Chest CT, axial plane, 120 kVp, kernel STANDARD. Slice 245/506 from the bottom of the scan; thickness 1.25 mm; image width 340 mm.
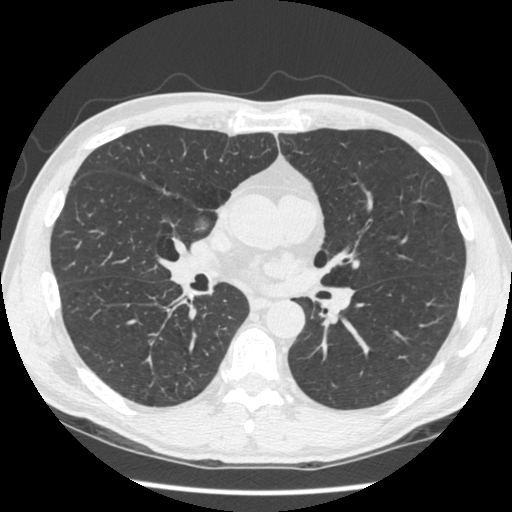
Pulmonary nodule at left=194, top=218, right=209, bottom=232 (box = the one reader's outline on this slice), outlined by two of the four readers, one of them on this slice; longest diameter on this slice 11.3 mm. Ratings across the readers, for the whole nodule: texture 1/5 (non-solid), both readers agreeing; margin from 1/5 (indistinct) to 4/5 across the two readers; sphericity from 3/5 (ovoid) to 4/5 across the two readers; calcification absent, both readers agreeing; internal structure soft tissue, both readers agreeing; subtlety from 2/5 to 4/5 across the two readers; malignancy likelihood 3/5 from both readers. Scale key (1–5): texture non-solid→solid, margin indistinct→circumscribed, sphericity linear→round, subtlety extremely subtle→obvious, malignancy likelihood highly unlikely→highly suspicious of cancer. Box edges are in pixels from the top-left corner of the image.